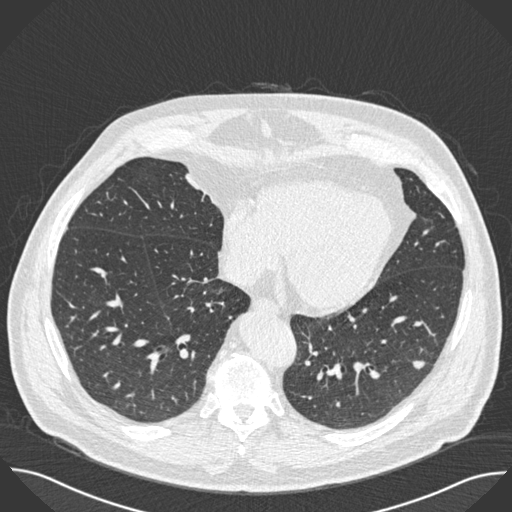
This is axial slice 206 of 493 (slice 1 is the lowest) of a chest CT; the image is 390 mm wide and the slice is 0.75 mm thick. Pulmonary nodule, outlined by all four readers. Box on this slice left=413, top=361, right=425, bottom=369, the union of the readers' outlines on this slice; the four outlines give a longest diameter on this slice between 9.4 and 9.6 mm. The readers' ratings, as ranges where they differ, for the whole nodule: texture 5/5 (solid), all four readers agreeing; margin from 4/5 to 5/5 (circumscribed) across the four readers; sphericity 3/5 (ovoid) from all four readers; calcification: absent (three), solid calcification (one); internal structure soft tissue, all four readers agreeing; subtlety rated between 3 and 5 out of 5 by the four readers; malignancy likelihood rated between 2 and 3 out of 5 by the four readers. Scale key (1–5): texture non-solid→solid, margin indistinct→circumscribed, sphericity linear→round, subtlety extremely subtle→obvious, malignancy likelihood highly unlikely→highly suspicious of cancer. Box edges are in pixels from the top-left corner of the image.
Scan settings: 120 kVp, B30f reconstruction kernel.